Axial chest CT slice 107 of 276 (counted from the lowest slice); tube voltage 120 kVp, convolution kernel D; slices 2.00 mm thick, image width 316 mm.
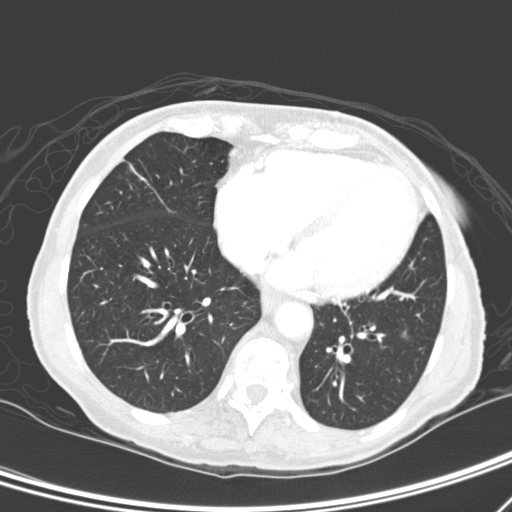
Pulmonary nodule outlined by all four readers, three of them on this slice; box left=401, top=329, right=412, bottom=341 (the union of the readers' outlines on this slice); median longest diameter on this slice 6.8 mm (readers' outlines 4.5–7.5 mm). Median ratings and the readers' spread, for the whole nodule: median texture 2/5 (readers ranged 1/5 (non-solid) to 5/5 (solid)); median margin 1/5 (indistinct) (readers ranged 1/5 (indistinct) to 5/5 (circumscribed)); sphericity 3.5/5 at the median of four readers, spread 2/5 to 4/5; calcification absent from all four readers; internal structure soft tissue, all four readers agreeing; median subtlety 3/5 (readers ranged 2–4); median malignancy likelihood 3.5/5 (readers ranged 2–4). Scale key (1–5): texture non-solid→solid, margin indistinct→circumscribed, sphericity linear→round, subtlety extremely subtle→obvious, malignancy likelihood highly unlikely→highly suspicious of cancer. Box edges are in pixels from the top-left corner of the image.